Axial slice 71 of 246 of a chest CT (slice 1 is the lowest), reconstructed with the BONE kernel at 120 kVp; 1.25 mm slice thickness and 290 mm image width.
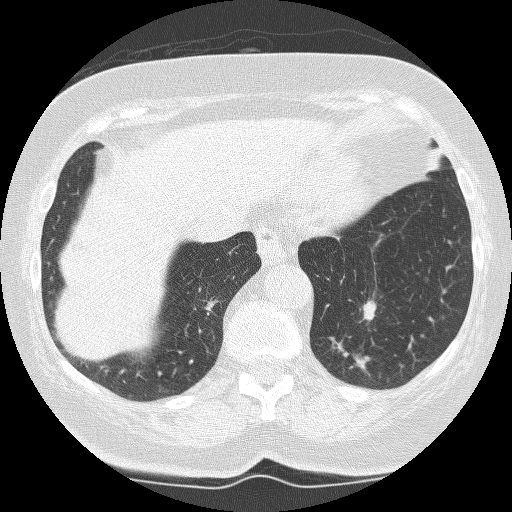
Pulmonary nodule outlined by all four readers; box left=362, top=299, right=378, bottom=322 (the union of the readers' outlines on this slice); median longest diameter on this slice 12.4 mm (readers' outlines 11.4–13.2 mm). Ratings, median across the readers with their spread, for the whole nodule: texture 5/5 (solid) from all four readers; median margin 3/5 (readers ranged 2/5 to 4/5); sphericity 3.5/5 at the median of four readers, spread 2/5 to 4/5; calcification absent from all four readers; internal structure soft tissue, all four readers agreeing; median subtlety 4.5/5 (readers ranged 4–5); median malignancy likelihood 4.5/5 (readers ranged 3–5). Scale key (1–5): texture non-solid→solid, margin indistinct→circumscribed, sphericity linear→round, subtlety extremely subtle→obvious, malignancy likelihood highly unlikely→highly suspicious of cancer. Box edges are in pixels from the top-left corner of the image.